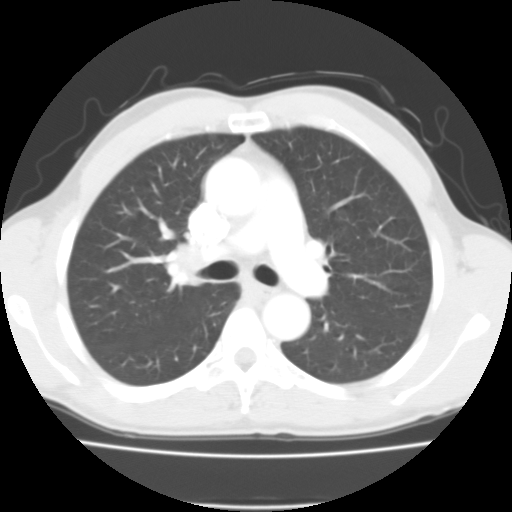
Slice 68/104 of a chest CT, counting up from the lowest; image width 318 mm, slice thickness 3.00 mm. Pulmonary nodule outlined by one of the four readers; box left=335, top=209, right=348, bottom=223 (that reader's outline on this slice); longest diameter on this slice 10.6 mm. That reader's ratings, for the whole nodule: texture 1/5 (non-solid); margin 1/5 (indistinct); sphericity 4/5; calcification absent; internal structure soft tissue; subtlety 1/5; malignancy likelihood 1/5. Scale key (1–5): texture non-solid→solid, margin indistinct→circumscribed, sphericity linear→round, subtlety extremely subtle→obvious, malignancy likelihood highly unlikely→highly suspicious of cancer. Box edges are in pixels from the top-left corner of the image.
Acquired at 135 kVp and reconstructed with the FC01 kernel.